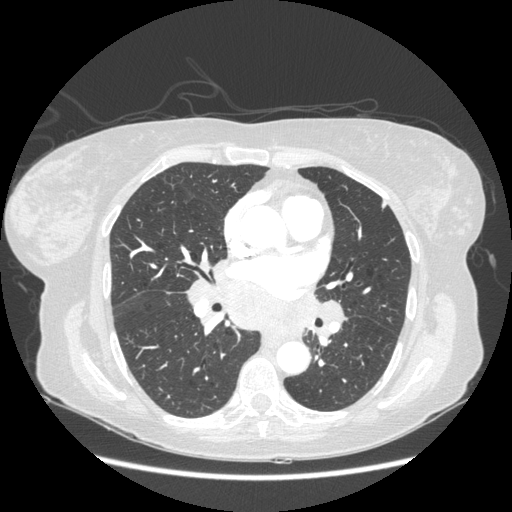
Axial chest CT slice 115 of 230 (counted from the lowest slice); 1.25 mm thick, image width 380 mm. Pulmonary nodule, outlined by one of the four readers. Box on this slice left=381, top=199, right=387, bottom=210, that reader's outline on this slice; longest diameter on this slice 8.3 mm. Ratings by that reader, for the whole nodule: texture 5/5 (solid); margin 4/5; sphericity 3/5 (ovoid); calcification absent; internal structure soft tissue; subtlety 5/5; malignancy likelihood 2/5. Scale key (1–5): texture non-solid→solid, margin indistinct→circumscribed, sphericity linear→round, subtlety extremely subtle→obvious, malignancy likelihood highly unlikely→highly suspicious of cancer. Box edges are in pixels from the top-left corner of the image.
Scan settings: 120 kVp, STANDARD reconstruction kernel.